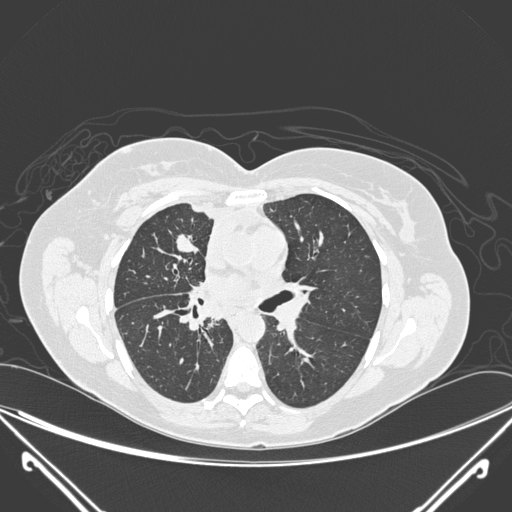
Axial chest CT slice 157 of 275 (counted from the lowest slice); tube voltage 120 kVp, convolution kernel D; slices 1.00 mm thick, image width 400 mm.
Pulmonary nodule at left=175, top=234, right=198, bottom=254 (box = the union of the readers' outlines on this slice), outlined by all four readers; median longest diameter on this slice 19.4 mm (readers' outlines 15.8–21.3 mm). Ratings, median across the readers with their spread, for the whole nodule: texture 5/5 (solid) from all four readers; margin 4/5 at the median of four readers, spread 3/5 to 5/5 (circumscribed); sphericity 2.5/5 at the median of four readers, spread 2/5 to 5/5 (round); calcification: absent (three), central calcification (one); internal structure soft tissue, all four readers agreeing; subtlety 5/5, all four readers agreeing; median malignancy likelihood 3.5/5 (readers ranged 1–5). Scale key (1–5): texture non-solid→solid, margin indistinct→circumscribed, sphericity linear→round, subtlety extremely subtle→obvious, malignancy likelihood highly unlikely→highly suspicious of cancer. Box edges are in pixels from the top-left corner of the image.